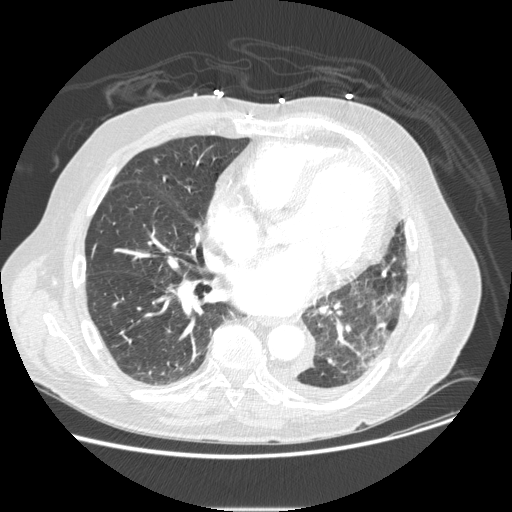
This is axial slice 117 of 232 (slice 1 is the lowest) of a chest CT; the image is 400 mm wide and the slice is 1.25 mm thick. No nodule 3 mm or larger was outlined here by any reader.
Acquired at 120 kVp and reconstructed with the STANDARD kernel.